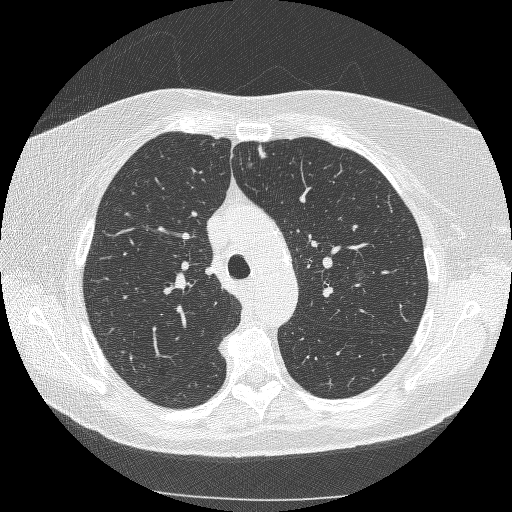
Axial slice 193 of 253 of a chest CT (slice 1 is the lowest), reconstructed with the BONE kernel at 120 kVp; 1.25 mm slice thickness and 320 mm image width.
Pulmonary nodule outlined by one of the four readers; box left=259, top=147, right=267, bottom=158 (that reader's outline on this slice); longest diameter on this slice 7.8 mm. Ratings by that reader, for the whole nodule: texture 5/5 (solid); margin 4/5; sphericity 2/5; calcification absent; internal structure soft tissue; subtlety 3/5; malignancy likelihood 3/5. Scale key (1–5): texture non-solid→solid, margin indistinct→circumscribed, sphericity linear→round, subtlety extremely subtle→obvious, malignancy likelihood highly unlikely→highly suspicious of cancer. Box edges are in pixels from the top-left corner of the image.